Axial chest CT slice 34 of 197 (counted from the lowest slice); tube voltage 120 kVp, convolution kernel STANDARD; slices 1.25 mm thick, image width 440 mm.
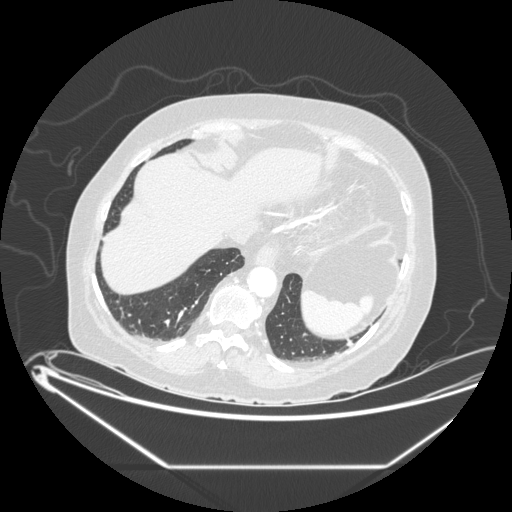
Pulmonary nodule at left=303, top=333, right=308, bottom=337 (box = the union of the readers' outlines on this slice), outlined by two of the four readers; the two outlines give a longest diameter on this slice between 1.9 and 5.0 mm. The readers' ratings, as ranges where they differ, for the whole nodule: texture 5/5 (solid), both readers agreeing; margin from 4/5 to 5/5 (circumscribed) across the two readers; sphericity from 2/5 to 3/5 (ovoid) across the two readers; calcification absent from both readers; internal structure soft tissue, both readers agreeing; subtlety 2–3/5 (the readers disagree); malignancy likelihood 3/5, both readers agreeing. Scale key (1–5): texture non-solid→solid, margin indistinct→circumscribed, sphericity linear→round, subtlety extremely subtle→obvious, malignancy likelihood highly unlikely→highly suspicious of cancer. Box edges are in pixels from the top-left corner of the image.